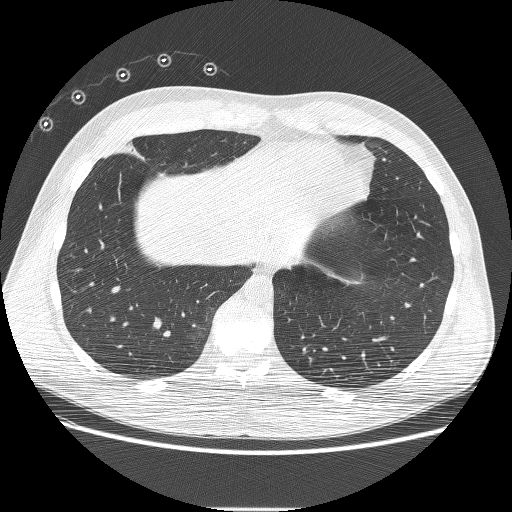
Axial slice 54 of 230 of a chest CT (slice 1 is the lowest), reconstructed with the BONE kernel at 120 kVp; 1.25 mm slice thickness and 375 mm image width.
Pulmonary nodule outlined by all four readers; box left=105, top=141, right=145, bottom=160 (the union of the readers' outlines on this slice); median longest diameter on this slice 21.8 mm (readers' outlines 16.9–22.2 mm). Median ratings and the readers' spread, for the whole nodule: texture 5/5 (solid), all four readers agreeing; margin 4.5/5 at the median of four readers, spread 3/5 to 5/5 (circumscribed); median sphericity 3.5/5 (readers ranged 3/5 (ovoid) to 4/5); calcification absent, all four readers agreeing; internal structure soft tissue from all four readers; subtlety 5/5, all four readers agreeing; malignancy likelihood 5/5 at the median of four readers, spread 4–5. Scale key (1–5): texture non-solid→solid, margin indistinct→circumscribed, sphericity linear→round, subtlety extremely subtle→obvious, malignancy likelihood highly unlikely→highly suspicious of cancer. Box edges are in pixels from the top-left corner of the image.